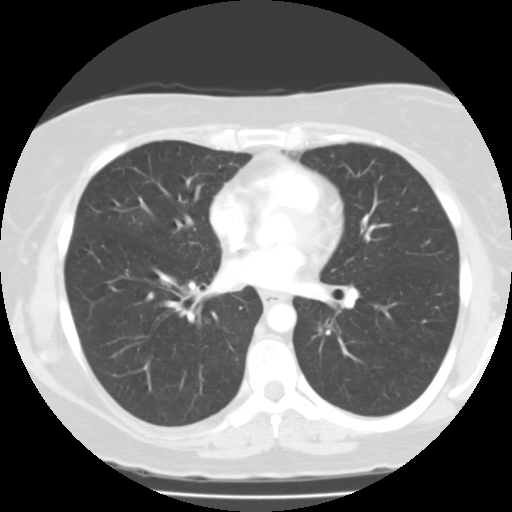
Chest CT, axial plane, 135 kVp, kernel FC01. Slice 58/112 from the bottom of the scan; thickness 3.00 mm; image width 337 mm.
Pulmonary nodule outlined by one of the four readers; box left=317, top=328, right=322, bottom=332 (that reader's outline on this slice); longest diameter on this slice 3.8 mm. Ratings by that reader, for the whole nodule: texture 1/5 (non-solid); margin 1/5 (indistinct); sphericity 4/5; calcification absent; internal structure fluid; subtlety 3/5; malignancy likelihood 3/5. Scale key (1–5): texture non-solid→solid, margin indistinct→circumscribed, sphericity linear→round, subtlety extremely subtle→obvious, malignancy likelihood highly unlikely→highly suspicious of cancer. Box edges are in pixels from the top-left corner of the image.